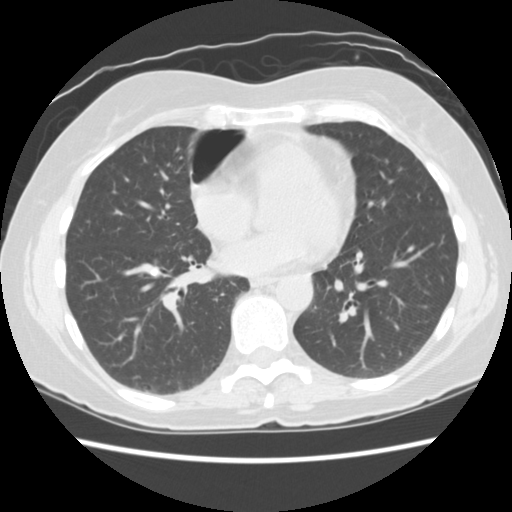
Axial slice 62 of 156 of a chest CT (slice 1 is the lowest), reconstructed with the STANDARD kernel at 120 kVp; 2.50 mm slice thickness and 330 mm image width.
Pulmonary nodule outlined by all four readers, two of them on this slice; box left=154, top=259, right=158, bottom=265 (the union of the readers' outlines on this slice); median longest diameter on this slice 3.6 mm (readers' outlines 3.2–4.1 mm). Ratings, median across the readers with their spread, for the whole nodule: texture 5/5 (solid) from all four readers; margin 5/5 (circumscribed), all four readers agreeing; median sphericity 4.5/5 (readers ranged 4/5 to 5/5 (round)); calcification solid calcification from all four readers; internal structure soft tissue, all four readers agreeing; median subtlety 4.5/5 (readers ranged 4–5); malignancy likelihood 1/5, all four readers agreeing. Scale key (1–5): texture non-solid→solid, margin indistinct→circumscribed, sphericity linear→round, subtlety extremely subtle→obvious, malignancy likelihood highly unlikely→highly suspicious of cancer. Box edges are in pixels from the top-left corner of the image.